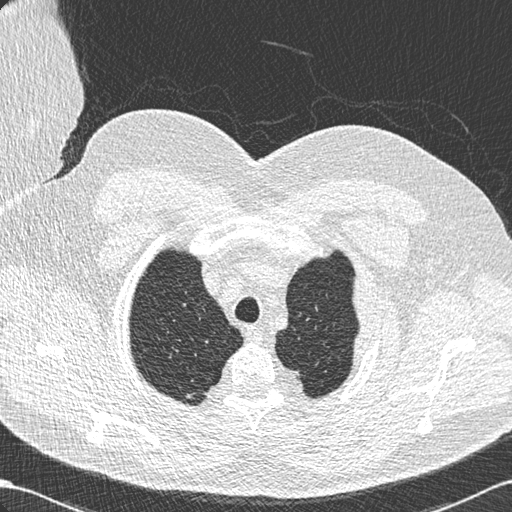
This is axial slice 537 of 636 (slice 1 is the lowest) of a chest CT; the image is 353 mm wide and the slice is 0.60 mm thick. Pulmonary nodule at left=185, top=393, right=194, bottom=400 (box = that reader's outline on this slice), outlined by one of the four readers; longest diameter on this slice 6.5 mm. That reader's ratings, for the whole nodule: texture 4/5; margin 5/5 (circumscribed); sphericity 3/5 (ovoid); calcification absent; internal structure soft tissue; subtlety 5/5; malignancy likelihood 3/5. Scale key (1–5): texture non-solid→solid, margin indistinct→circumscribed, sphericity linear→round, subtlety extremely subtle→obvious, malignancy likelihood highly unlikely→highly suspicious of cancer. Box edges are in pixels from the top-left corner of the image.
Tube voltage 120 kVp; convolution kernel B30f.